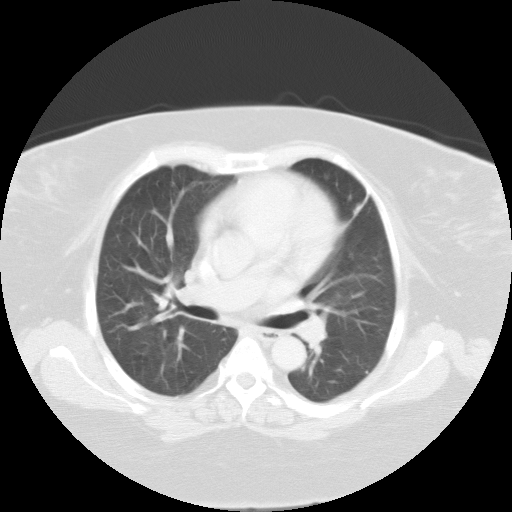
Chest CT, axial plane, 135 kVp, kernel FC01. Slice 69/102 from the bottom of the scan; thickness 3.00 mm; image width 414 mm.
Pulmonary nodule, outlined by three of the four readers, two of them on this slice. Box on this slice left=353, top=205, right=362, bottom=214, the union of the readers' outlines on this slice; longest diameter on this slice 8.3 mm on average over the two outlines (8.1–8.6 mm). The readers' prevailing ratings and who disagreed, for the whole nodule: most readers (two of three) put texture at 5/5 (solid), others 4/5 (one); most readers (two of three) put margin at 4/5, others 3/5 (one); most readers (two of three) put sphericity at 3/5 (ovoid), others 4/5 (one); calcification absent, all three readers agreeing; internal structure soft tissue, all three readers agreeing; most readers (two of three) put subtlety at 3/5, others 4/5 (one); malignancy likelihood 3/5 from all three readers. Scale key (1–5): texture non-solid→solid, margin indistinct→circumscribed, sphericity linear→round, subtlety extremely subtle→obvious, malignancy likelihood highly unlikely→highly suspicious of cancer. Box edges are in pixels from the top-left corner of the image.